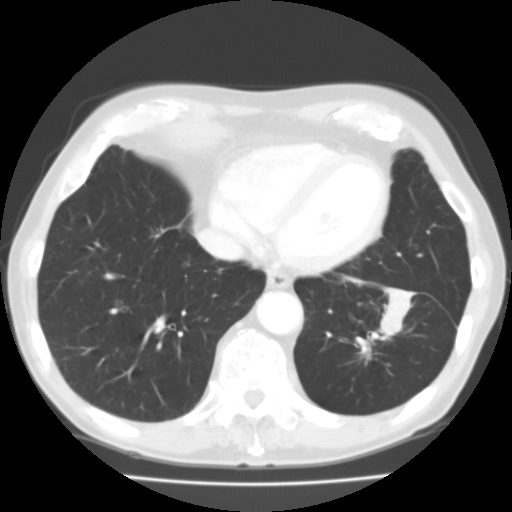
Slice 42/129 of a chest CT, counting up from the lowest; image width 339 mm, slice thickness 3.00 mm. Pulmonary nodule, outlined by three of the four readers, two of them on this slice. Box on this slice left=355, top=330, right=381, bottom=360, the union of the readers' outlines on this slice; longest diameter on this slice 16.0 mm on average over the two outlines (11.7–20.3 mm). Ratings, by the readers' most common answer with dissent counted, for the whole nodule: texture 5/5 (solid) from all three readers; margin split among the readers: 2/5 (one), 4/5 (one), 5/5 (circumscribed) (one); sphericity split among the readers: 3/5 (ovoid) (one), 4/5 (one), 5/5 (round) (one); calcification absent, all three readers agreeing; internal structure soft tissue, all three readers agreeing; subtlety 5/5, all three readers agreeing; most readers (two of three) put malignancy likelihood at 4/5, others 3/5 (one). Scale key (1–5): texture non-solid→solid, margin indistinct→circumscribed, sphericity linear→round, subtlety extremely subtle→obvious, malignancy likelihood highly unlikely→highly suspicious of cancer. Box edges are in pixels from the top-left corner of the image.
Scan settings: 135 kVp, FC01 reconstruction kernel.